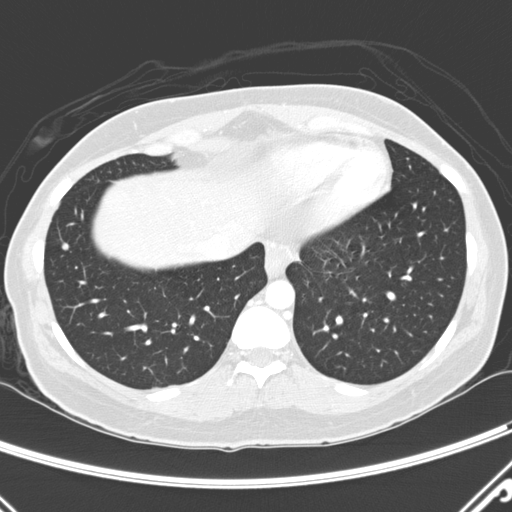
Slice 80/290 of a chest CT, counting up from the lowest; image width 332 mm, slice thickness 2.00 mm. Pulmonary nodule at left=60, top=242, right=69, bottom=251 (box = the union of the readers' outlines on this slice), outlined by two of the four readers; longest diameter on this slice 6.4 mm on average over the two outlines (5.3–7.4 mm). The readers' prevailing ratings and who disagreed, for the whole nodule: texture 5/5 (solid) from both readers; margin 5/5 (circumscribed), both readers agreeing; sphericity split among the readers: 4/5 (one), 5/5 (round) (one); calcification absent, both readers agreeing; internal structure soft tissue, both readers agreeing; subtlety split among the readers: 4/5 (one), 5/5 (one); malignancy likelihood 3/5 from both readers. Scale key (1–5): texture non-solid→solid, margin indistinct→circumscribed, sphericity linear→round, subtlety extremely subtle→obvious, malignancy likelihood highly unlikely→highly suspicious of cancer. Box edges are in pixels from the top-left corner of the image.
Scan settings: 120 kVp, D reconstruction kernel.